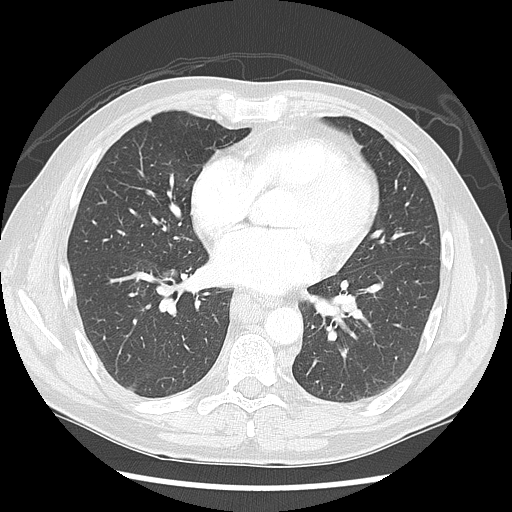
Axial chest CT slice 69 of 139 (counted from the lowest slice); 2.50 mm thick, image width 360 mm. The readers outlined no nodule of 3 mm or more on this slice.
Acquired at 120 kVp and reconstructed with the LUNG kernel.